Axial slice 80 of 256 of a chest CT (slice 1 is the lowest), reconstructed with the STANDARD kernel at 120 kVp; 1.25 mm slice thickness and 400 mm image width.
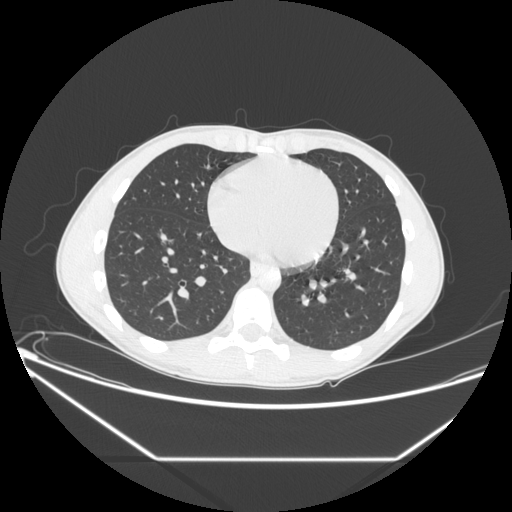
No nodule 3 mm or larger was outlined here by any reader.